One axial slice (410 of 506, counting up from the lowest) of a chest CT acquired at 120 kVp with the B30f kernel; the image is 358 mm wide and the slice is 0.75 mm thick.
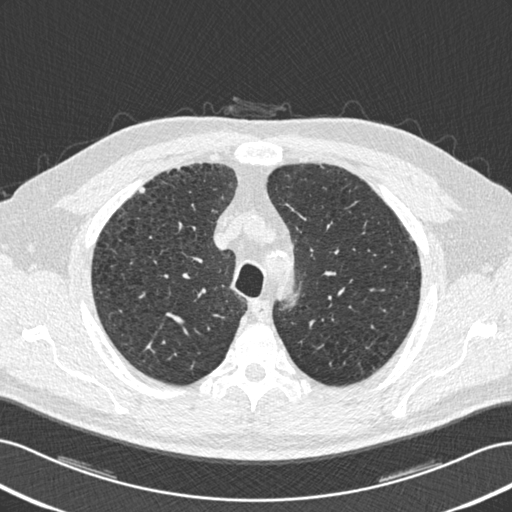
Pulmonary nodule at left=138, top=186, right=146, bottom=194 (box = the union of the readers' outlines on this slice), outlined by two of the four readers; longest diameter on this slice 6.3 mm on average over the two outlines (6.0–6.6 mm). The readers' prevailing ratings and who disagreed, for the whole nodule: texture 5/5 (solid) from both readers; margin 4/5 from both readers; sphericity split among the readers: 3/5 (ovoid) (one), 4/5 (one); calcification absent, both readers agreeing; internal structure soft tissue from both readers; subtlety split among the readers: 2/5 (one), 4/5 (one); malignancy likelihood split among the readers: 1/5 (one), 3/5 (one). Scale key (1–5): texture non-solid→solid, margin indistinct→circumscribed, sphericity linear→round, subtlety extremely subtle→obvious, malignancy likelihood highly unlikely→highly suspicious of cancer. Box edges are in pixels from the top-left corner of the image.